Axial chest CT slice 91 of 235 (counted from the lowest slice); tube voltage 120 kVp, convolution kernel BONE; slices 1.25 mm thick, image width 275 mm.
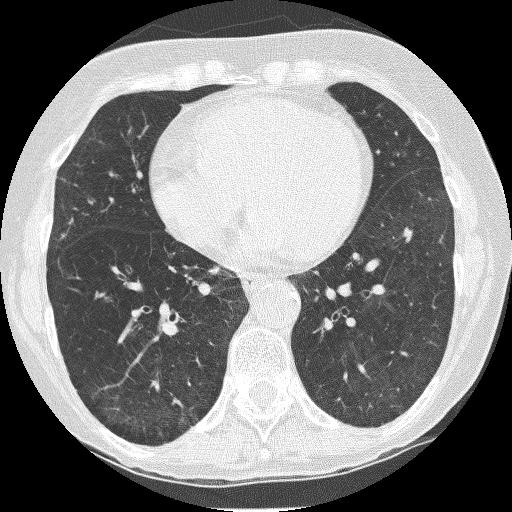
None of the four readers outlined a nodule of 3 mm or more on this slice.